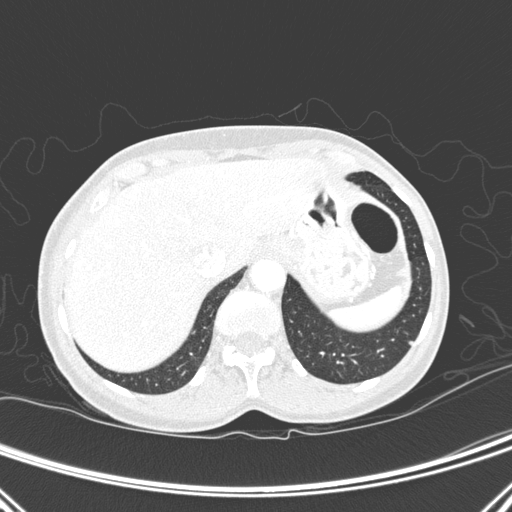
Axial slice 45 of 275 of a chest CT (slice 1 is the lowest), reconstructed with the D kernel at 120 kVp; 1.00 mm slice thickness and 337 mm image width.
Pulmonary nodule at left=408, top=341, right=414, bottom=346 (box = the union of the readers' outlines on this slice), outlined by two of the four readers; longest diameter on this slice 3.8 mm on average over the two outlines (3.3–4.2 mm). The readers' prevailing ratings and who disagreed, for the whole nodule: texture 5/5 (solid), both readers agreeing; margin split among the readers: 4/5 (one), 5/5 (circumscribed) (one); sphericity split among the readers: 4/5 (one), 5/5 (round) (one); calcification absent from both readers; internal structure soft tissue, both readers agreeing; subtlety split among the readers: 2/5 (one), 3/5 (one); malignancy likelihood 1/5, both readers agreeing. Scale key (1–5): texture non-solid→solid, margin indistinct→circumscribed, sphericity linear→round, subtlety extremely subtle→obvious, malignancy likelihood highly unlikely→highly suspicious of cancer. Box edges are in pixels from the top-left corner of the image.